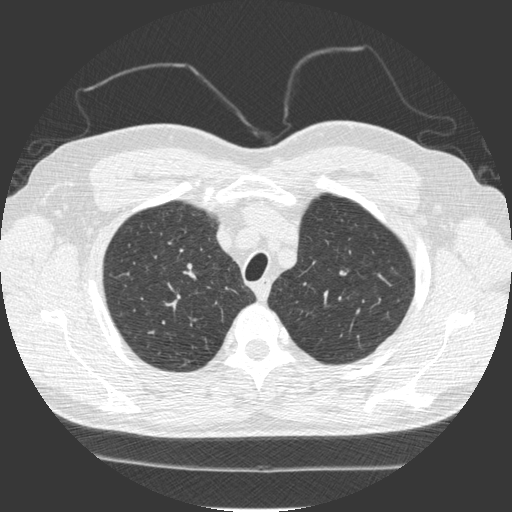
Chest CT, axial plane, 120 kVp, kernel STANDARD. Slice 193/241 from the bottom of the scan; thickness 1.25 mm; image width 350 mm.
Pulmonary nodule outlined by one of the four readers; box left=187, top=263, right=192, bottom=269 (that reader's outline on this slice); longest diameter on this slice 5.3 mm. Ratings by that reader, for the whole nodule: texture 5/5 (solid); margin 5/5 (circumscribed); sphericity 4/5; calcification absent; internal structure soft tissue; subtlety 3/5; malignancy likelihood 3/5. Scale key (1–5): texture non-solid→solid, margin indistinct→circumscribed, sphericity linear→round, subtlety extremely subtle→obvious, malignancy likelihood highly unlikely→highly suspicious of cancer. Box edges are in pixels from the top-left corner of the image.